One axial slice (241 of 487, counting up from the lowest) of a chest CT acquired at 120 kVp with the STANDARD kernel; the image is 360 mm wide and the slice is 1.25 mm thick.
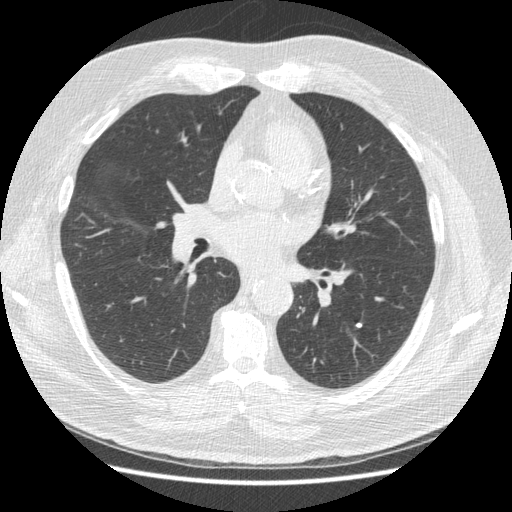
Pulmonary nodule outlined by all four readers; box left=355, top=322, right=363, bottom=329 (the union of the readers' outlines on this slice); median longest diameter on this slice 5.1 mm (readers' outlines 4.7–5.8 mm). Ratings, median across the readers with their spread, for the whole nodule: texture 5/5 (solid), all four readers agreeing; margin 5/5 (circumscribed), all four readers agreeing; median sphericity 4.5/5 (readers ranged 3/5 (ovoid) to 5/5 (round)); calcification solid calcification, all four readers agreeing; internal structure soft tissue from all four readers; median subtlety 5/5 (readers ranged 4–5); malignancy likelihood 1/5, all four readers agreeing. Scale key (1–5): texture non-solid→solid, margin indistinct→circumscribed, sphericity linear→round, subtlety extremely subtle→obvious, malignancy likelihood highly unlikely→highly suspicious of cancer. Box edges are in pixels from the top-left corner of the image.